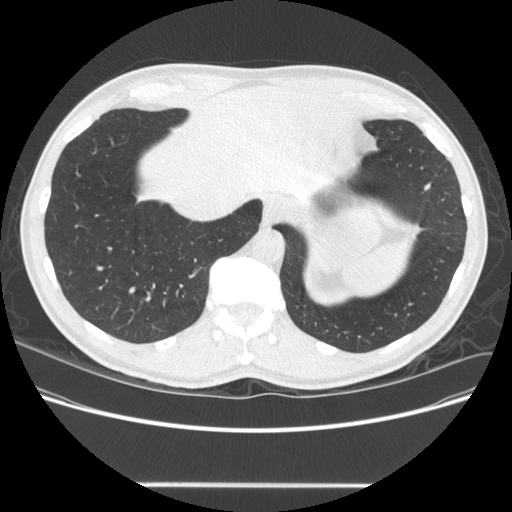
One axial slice (118 of 567, counting up from the lowest) of a chest CT acquired at 120 kVp with the STANDARD kernel; the image is 380 mm wide and the slice is 1.25 mm thick.
Pulmonary nodule, outlined by all four readers. Box on this slice left=423, top=182, right=432, bottom=192, the union of the readers' outlines on this slice; median longest diameter on this slice 7.4 mm (readers' outlines 7.4–7.7 mm). Median ratings and the readers' spread, for the whole nodule: texture 5/5 (solid) from all four readers; median margin 4.5/5 (readers ranged 4/5 to 5/5 (circumscribed)); median sphericity 3/5 (ovoid) (readers ranged 2/5 to 3/5 (ovoid)); calcification: absent (three), solid calcification (one); internal structure soft tissue from all four readers; median subtlety 4/5 (readers ranged 3–4); median malignancy likelihood 2/5 (readers ranged 1–3). Scale key (1–5): texture non-solid→solid, margin indistinct→circumscribed, sphericity linear→round, subtlety extremely subtle→obvious, malignancy likelihood highly unlikely→highly suspicious of cancer. Box edges are in pixels from the top-left corner of the image.